Chest CT, axial plane, 120 kVp, kernel STANDARD. Slice 391/465 from the bottom of the scan; thickness 1.25 mm; image width 300 mm.
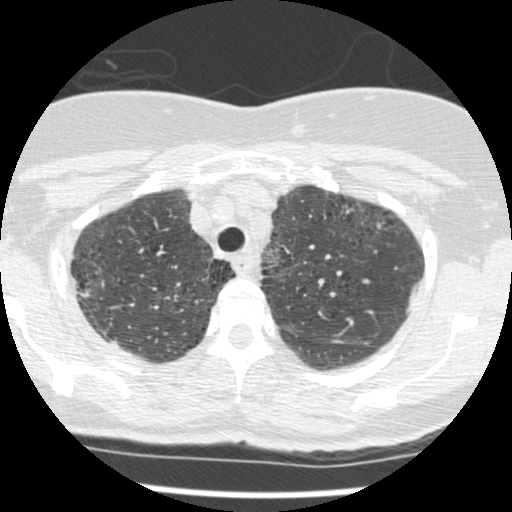
Pulmonary nodule, outlined by one of the four readers. Box on this slice left=80, top=291, right=90, bottom=297, that reader's outline on this slice; longest diameter on this slice 6.0 mm. That reader's ratings, for the whole nodule: texture 5/5 (solid); margin 4/5; sphericity 4/5; calcification absent; internal structure soft tissue; subtlety 3/5; malignancy likelihood 2/5. Scale key (1–5): texture non-solid→solid, margin indistinct→circumscribed, sphericity linear→round, subtlety extremely subtle→obvious, malignancy likelihood highly unlikely→highly suspicious of cancer. Box edges are in pixels from the top-left corner of the image.